Axial slice 205 of 225 of a chest CT (slice 1 is the lowest), reconstructed with the B30f kernel at 120 kVp; 2.00 mm slice thickness and 330 mm image width.
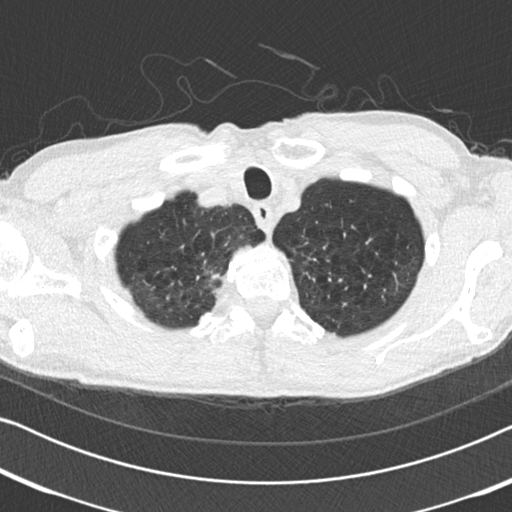
Pulmonary nodule at left=199, top=313, right=209, bottom=322 (box = that reader's outline on this slice), outlined by one of the four readers; longest diameter on this slice 8.7 mm. Ratings by that reader, for the whole nodule: texture 5/5 (solid); margin 5/5 (circumscribed); sphericity 3/5 (ovoid); calcification solid calcification; internal structure soft tissue; subtlety 5/5; malignancy likelihood 1/5. Scale key (1–5): texture non-solid→solid, margin indistinct→circumscribed, sphericity linear→round, subtlety extremely subtle→obvious, malignancy likelihood highly unlikely→highly suspicious of cancer. Box edges are in pixels from the top-left corner of the image.